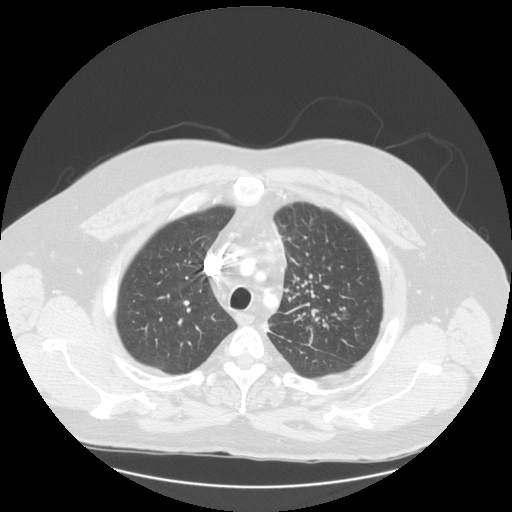
Axial slice 110 of 133 of a chest CT (slice 1 is the lowest), reconstructed with the STANDARD kernel at 120 kVp; 2.50 mm slice thickness and 440 mm image width.
Pulmonary nodule, outlined by all four readers, one of them on this slice. Box on this slice left=341, top=313, right=349, bottom=321, the one reader's outline on this slice; longest diameter on this slice 8.1 mm. The readers' prevailing ratings and who disagreed, for the whole nodule: texture split among the readers: 4/5 (two), 5/5 (solid) (two); margin 4/5 by two of four readers; the rest gave 3/5 (one), 5/5 (circumscribed) (one); sphericity 5/5 (round) by two of four readers; the rest gave 3/5 (ovoid) (one), 4/5 (one); calcification absent from all four readers; internal structure soft tissue, all four readers agreeing; most readers (three of four) put subtlety at 5/5, others 3/5 (one); malignancy likelihood split among the readers: 4/5 (two), 5/5 (two). Scale key (1–5): texture non-solid→solid, margin indistinct→circumscribed, sphericity linear→round, subtlety extremely subtle→obvious, malignancy likelihood highly unlikely→highly suspicious of cancer. Box edges are in pixels from the top-left corner of the image.